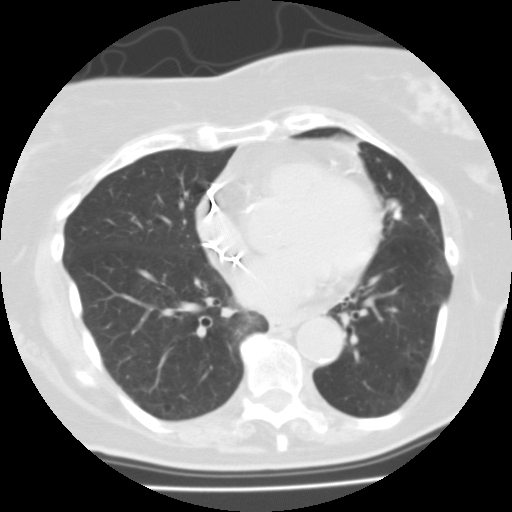
One axial slice (61 of 122, counting up from the lowest) of a chest CT acquired at 135 kVp with the FC01 kernel; the image is 300 mm wide and the slice is 3.00 mm thick.
Pulmonary nodule at left=392, top=210, right=402, bottom=221 (box = that reader's outline on this slice), outlined by one of the four readers; longest diameter on this slice 7.1 mm. Ratings by that reader, for the whole nodule: texture 5/5 (solid); margin 3/5; sphericity 4/5; calcification absent; internal structure soft tissue; subtlety 3/5; malignancy likelihood 2/5. Scale key (1–5): texture non-solid→solid, margin indistinct→circumscribed, sphericity linear→round, subtlety extremely subtle→obvious, malignancy likelihood highly unlikely→highly suspicious of cancer. Box edges are in pixels from the top-left corner of the image.